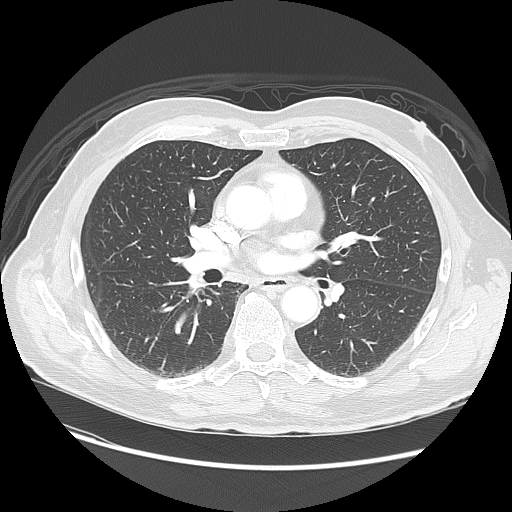
Chest CT, axial plane, 120 kVp, kernel LUNG. Slice 67/135 from the bottom of the scan; thickness 2.50 mm; image width 400 mm.
No nodule 3 mm or larger was outlined here by any reader.